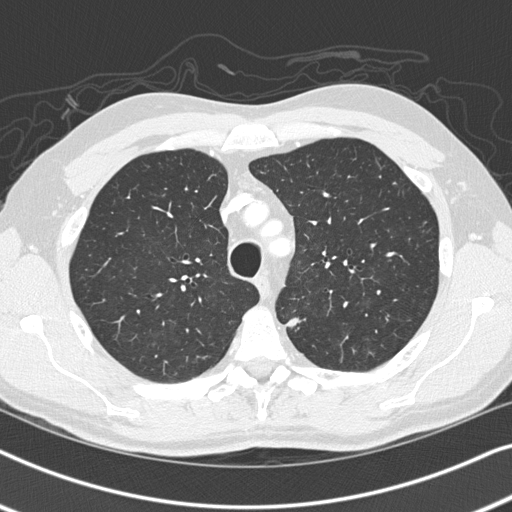
Axial chest CT slice 249 of 326 (counted from the lowest slice); tube voltage 120 kVp, convolution kernel B45f; slices 1.00 mm thick, image width 330 mm.
Pulmonary nodule, outlined by three of the four readers. Box on this slice left=285, top=316, right=302, bottom=329, the union of the readers' outlines on this slice; the three outlines give a longest diameter on this slice between 10.4 and 11.5 mm. Ratings across the readers, for the whole nodule: texture from 4/5 to 5/5 (solid) across the three readers; margin from 3/5 to 5/5 (circumscribed) across the three readers; sphericity from 2/5 to 5/5 (round) across the three readers; calcification absent from all three readers; internal structure soft tissue from all three readers; subtlety rated between 3 and 5 out of 5 by the three readers; malignancy likelihood 2–3/5 (the readers disagree). Scale key (1–5): texture non-solid→solid, margin indistinct→circumscribed, sphericity linear→round, subtlety extremely subtle→obvious, malignancy likelihood highly unlikely→highly suspicious of cancer. Box edges are in pixels from the top-left corner of the image.